One axial slice (174 of 257, counting up from the lowest) of a chest CT acquired at 120 kVp with the STANDARD kernel; the image is 436 mm wide and the slice is 1.25 mm thick.
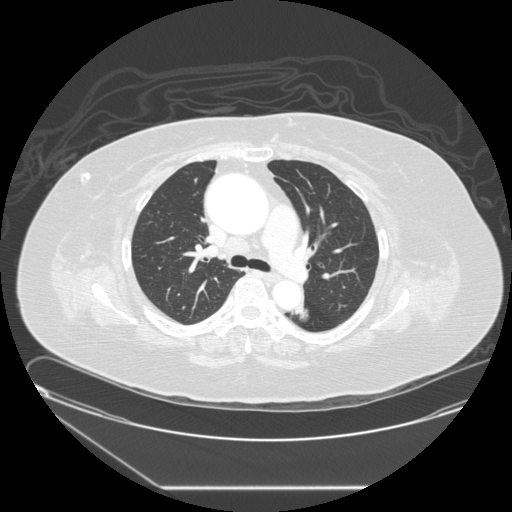
Pulmonary nodule outlined by all four readers; box left=290, top=304, right=310, bottom=324 (the union of the readers' outlines on this slice); the four outlines give a longest diameter on this slice between 12.4 and 16.7 mm. The readers' ratings, as ranges where they differ, for the whole nodule: texture from 1/5 (non-solid) to 5/5 (solid) across the four readers; margin from 2/5 to 4/5 across the four readers; sphericity from 3/5 (ovoid) to 5/5 (round) across the four readers; calcification absent from all four readers; internal structure soft tissue, all four readers agreeing; subtlety rated between 1 and 4 out of 5 by the four readers; malignancy likelihood 2–5/5 (the readers disagree). Scale key (1–5): texture non-solid→solid, margin indistinct→circumscribed, sphericity linear→round, subtlety extremely subtle→obvious, malignancy likelihood highly unlikely→highly suspicious of cancer. Box edges are in pixels from the top-left corner of the image.